Axial chest CT slice 64 of 206 (counted from the lowest slice); tube voltage 120 kVp, convolution kernel STANDARD; slices 1.25 mm thick, image width 460 mm.
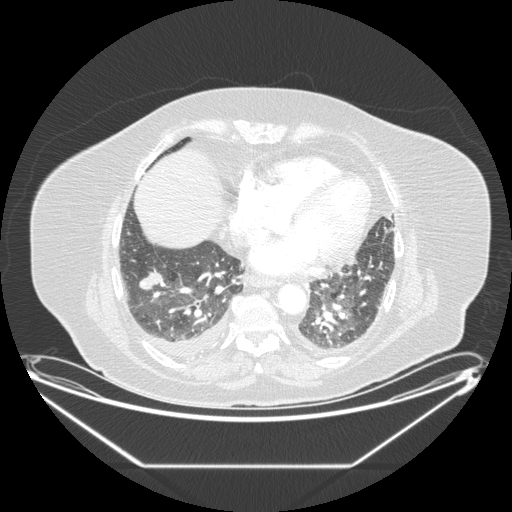
Pulmonary nodule outlined by all four readers; box left=138, top=267, right=165, bottom=291 (the union of the readers' outlines on this slice); longest diameter on this slice 20.7–25.1 mm across the four outlines. The readers' ratings, as ranges where they differ, for the whole nodule: texture from 4/5 to 5/5 (solid) across the four readers; margin 4/5, all four readers agreeing; sphericity from 3/5 (ovoid) to 5/5 (round) across the four readers; calcification absent from all four readers; internal structure soft tissue from all four readers; subtlety rated between 4 and 5 out of 5 by the four readers; malignancy likelihood rated between 3 and 5 out of 5 by the four readers. Scale key (1–5): texture non-solid→solid, margin indistinct→circumscribed, sphericity linear→round, subtlety extremely subtle→obvious, malignancy likelihood highly unlikely→highly suspicious of cancer. Box edges are in pixels from the top-left corner of the image.